Axial chest CT slice 185 of 245 (counted from the lowest slice); tube voltage 120 kVp, convolution kernel BONE; slices 1.25 mm thick, image width 340 mm.
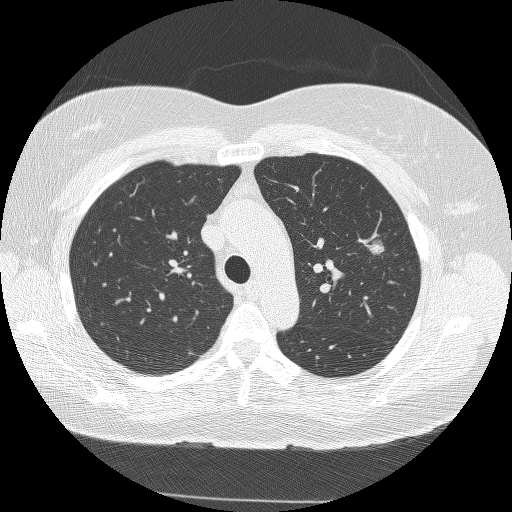
Pulmonary nodule, outlined by all four readers. Box on this slice left=367, top=239, right=386, bottom=257, the union of the readers' outlines on this slice; median longest diameter on this slice 12.3 mm (readers' outlines 11.8–12.8 mm). Median ratings and the readers' spread, for the whole nodule: median texture 5/5 (solid) (readers ranged 4/5 to 5/5 (solid)); median margin 3.5/5 (readers ranged 3/5 to 4/5); median sphericity 3.5/5 (readers ranged 3/5 (ovoid) to 5/5 (round)); calcification absent from all four readers; internal structure soft tissue, all four readers agreeing; subtlety 5/5, all four readers agreeing; malignancy likelihood 5/5 from all four readers. Scale key (1–5): texture non-solid→solid, margin indistinct→circumscribed, sphericity linear→round, subtlety extremely subtle→obvious, malignancy likelihood highly unlikely→highly suspicious of cancer. Box edges are in pixels from the top-left corner of the image.